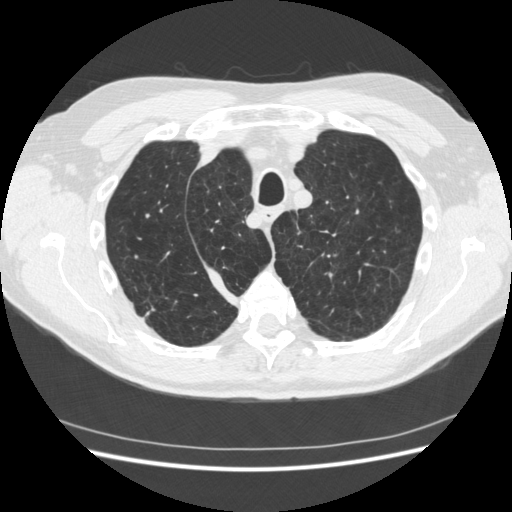
Chest CT, axial plane, 120 kVp, kernel STANDARD. Slice 372/481 from the bottom of the scan; thickness 1.25 mm; image width 360 mm.
Pulmonary nodule at left=139, top=297, right=157, bottom=321 (box = the one reader's outline on this slice), outlined by all four readers, one of them on this slice; longest diameter on this slice 17.4 mm. The readers' prevailing ratings and who disagreed, for the whole nodule: texture 5/5 (solid) by three of four readers; the rest gave 4/5 (one); margin split among the readers: 1/5 (indistinct) (one), 2/5 (one), 3/5 (one), 4/5 (one); sphericity split among the readers: 2/5 (one), 3/5 (ovoid) (one), 4/5 (one), 5/5 (round) (one); calcification absent from all four readers; internal structure soft tissue, all four readers agreeing; subtlety 5/5 from all four readers; most readers (three of four) put malignancy likelihood at 5/5, others 4/5 (one). Scale key (1–5): texture non-solid→solid, margin indistinct→circumscribed, sphericity linear→round, subtlety extremely subtle→obvious, malignancy likelihood highly unlikely→highly suspicious of cancer. Box edges are in pixels from the top-left corner of the image.